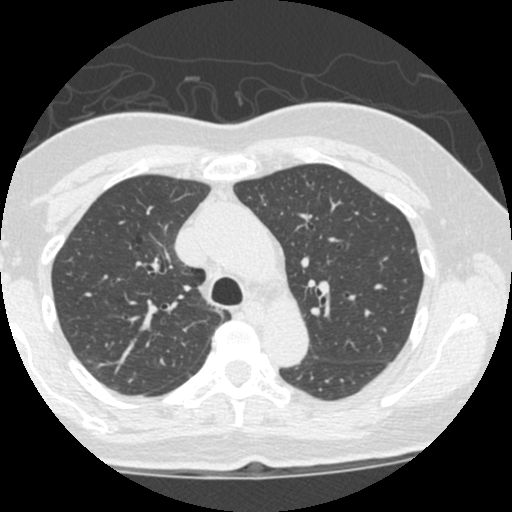
Axial slice 368 of 490 of a chest CT (slice 1 is the lowest), reconstructed with the STANDARD kernel at 120 kVp; 1.25 mm slice thickness and 280 mm image width.
Pulmonary nodule at left=84, top=359, right=97, bottom=365 (box = the one reader's outline on this slice), outlined by three of the four readers, one of them on this slice; longest diameter on this slice 7.3 mm. The readers' prevailing ratings and who disagreed, for the whole nodule: most readers (two of three) put texture at 1/5 (non-solid), others 5/5 (solid) (one); margin 2/5 by two of three readers; the rest gave 4/5 (one); sphericity split among the readers: 3/5 (ovoid) (one), 4/5 (one), 5/5 (round) (one); calcification absent, all three readers agreeing; internal structure soft tissue, all three readers agreeing; subtlety 5/5 by two of three readers; the rest gave 1/5 (one); malignancy likelihood split among the readers: 2/5 (one), 3/5 (one), 5/5 (one). Scale key (1–5): texture non-solid→solid, margin indistinct→circumscribed, sphericity linear→round, subtlety extremely subtle→obvious, malignancy likelihood highly unlikely→highly suspicious of cancer. Box edges are in pixels from the top-left corner of the image.